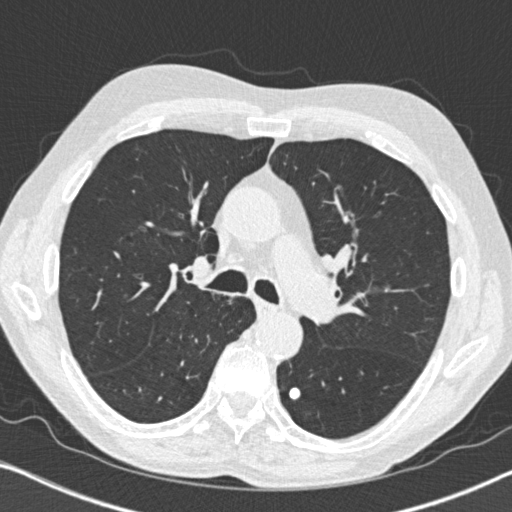
One axial slice (498 of 764, counting up from the lowest) of a chest CT acquired at 120 kVp with the B31f kernel; the image is 331 mm wide and the slice is 1.00 mm thick.
Pulmonary nodule outlined by all four readers; box left=287, top=386, right=302, bottom=401 (the union of the readers' outlines on this slice); longest diameter on this slice 8.9 mm on average over the four outlines (7.8–10.2 mm). Ratings, by the readers' most common answer with dissent counted, for the whole nodule: texture 5/5 (solid), all four readers agreeing; margin 5/5 (circumscribed), all four readers agreeing; most readers (three of four) put sphericity at 5/5 (round), others 4/5 (one); calcification solid calcification from all four readers; internal structure soft tissue from all four readers; subtlety 5/5, all four readers agreeing; malignancy likelihood 1/5, all four readers agreeing. Scale key (1–5): texture non-solid→solid, margin indistinct→circumscribed, sphericity linear→round, subtlety extremely subtle→obvious, malignancy likelihood highly unlikely→highly suspicious of cancer. Box edges are in pixels from the top-left corner of the image.